One axial slice (74 of 118, counting up from the lowest) of a chest CT acquired at 120 kVp with the B31f kernel; the image is 362 mm wide and the slice is 3.00 mm thick.
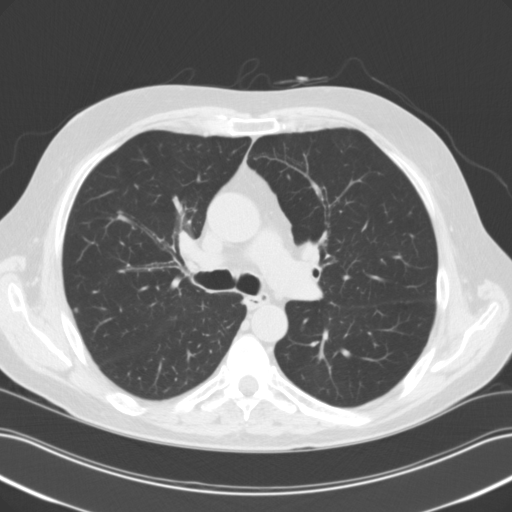
Pulmonary nodule at left=74, top=308, right=78, bottom=312 (box = the union of the readers' outlines on this slice), outlined by three of the four readers; longest diameter on this slice 3.2–3.5 mm across the three outlines. The readers' ratings, as ranges where they differ, for the whole nodule: texture from 4/5 to 5/5 (solid) across the three readers; margin 4/5, all three readers agreeing; sphericity 4/5, all three readers agreeing; calcification absent, all three readers agreeing; internal structure soft tissue from all three readers; subtlety 2–5/5 (the readers disagree); malignancy likelihood rated between 2 and 3 out of 5 by the three readers. Scale key (1–5): texture non-solid→solid, margin indistinct→circumscribed, sphericity linear→round, subtlety extremely subtle→obvious, malignancy likelihood highly unlikely→highly suspicious of cancer. Box edges are in pixels from the top-left corner of the image.